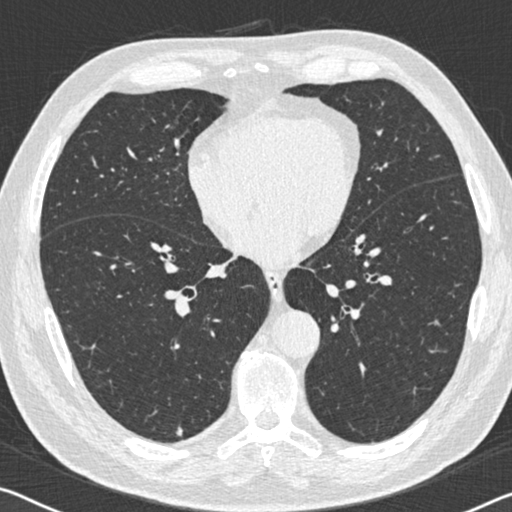
Axial chest CT slice 255 of 536 (counted from the lowest slice); 0.75 mm thick, image width 336 mm. Pulmonary nodule outlined by three of the four readers; box left=175, top=426, right=184, bottom=437 (the union of the readers' outlines on this slice); median longest diameter on this slice 6.9 mm (readers' outlines 4.8–7.7 mm). Ratings, median across the readers with their spread, for the whole nodule: texture 5/5 (solid), all three readers agreeing; margin 4/5 at the median of three readers, spread 3/5 to 4/5; sphericity 3/5 (ovoid) at the median of three readers, spread 3/5 (ovoid) to 4/5; calcification: absent (two), non-central calcification (one); internal structure soft tissue, all three readers agreeing; subtlety 4/5 at the median of three readers, spread 3–5; median malignancy likelihood 2/5 (readers ranged 2–3). Scale key (1–5): texture non-solid→solid, margin indistinct→circumscribed, sphericity linear→round, subtlety extremely subtle→obvious, malignancy likelihood highly unlikely→highly suspicious of cancer. Box edges are in pixels from the top-left corner of the image.
Scan settings: 120 kVp, B30f reconstruction kernel.